Axial slice 79 of 115 of a chest CT (slice 1 is the lowest), reconstructed with the STANDARD kernel at 120 kVp; 2.50 mm slice thickness and 420 mm image width.
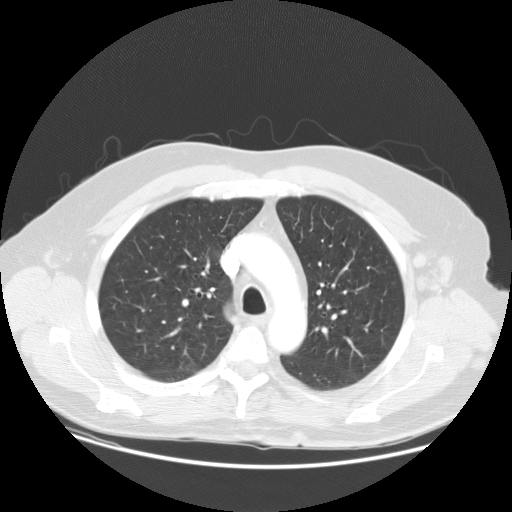
Pulmonary nodule, outlined by all four readers, two of them on this slice. Box on this slice left=308, top=264, right=310, bottom=267, the union of the readers' outlines on this slice; median longest diameter on this slice 2.1 mm (readers' outlines 1.2–3.0 mm). Median ratings and the readers' spread, for the whole nodule: texture 5/5 (solid) from all four readers; median margin 4.5/5 (readers ranged 4/5 to 5/5 (circumscribed)); sphericity 4/5 at the median of four readers, spread 3/5 (ovoid) to 4/5; calcification absent, all four readers agreeing; internal structure soft tissue from all four readers; subtlety 3/5 at the median of four readers, spread 3–4; median malignancy likelihood 3/5 (readers ranged 2–3). Scale key (1–5): texture non-solid→solid, margin indistinct→circumscribed, sphericity linear→round, subtlety extremely subtle→obvious, malignancy likelihood highly unlikely→highly suspicious of cancer. Box edges are in pixels from the top-left corner of the image.